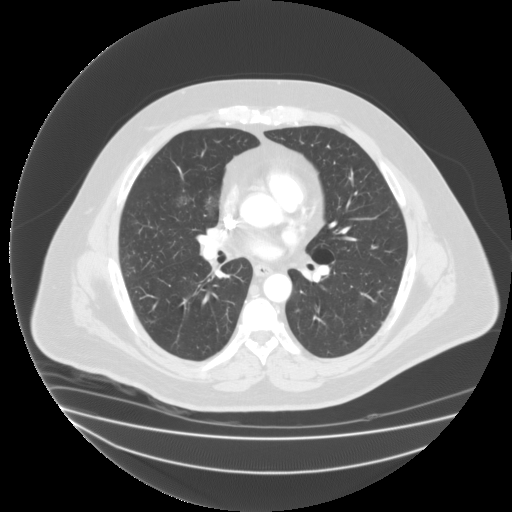
Slice 100/183 of a chest CT, counting up from the lowest; image width 484 mm, slice thickness 2.00 mm. Two pulmonary nodules on this slice, listed from the image's left to its right. (1) Pulmonary nodule outlined by two of the four readers; box left=176, top=195, right=188, bottom=206 (the union of the readers' outlines on this slice); median longest diameter on this slice 13.3 mm (readers' outlines 12.9–13.6 mm). Ratings, median across the readers with their spread, for the whole nodule: texture 1/5 (non-solid) from both readers; margin 1/5 (indistinct), both readers agreeing; sphericity 4/5 from both readers; calcification absent, both readers agreeing; internal structure split among the readers: soft tissue (one), fluid (one); subtlety 3/5 at the median of two readers, spread 2–4; malignancy likelihood 3/5, both readers agreeing. (2) Pulmonary nodule, outlined by three of the four readers. Box on this slice left=203, top=192, right=220, bottom=218, the union of the readers' outlines on this slice; median longest diameter on this slice 23.2 mm (readers' outlines 22.7–24.6 mm). Median ratings and the readers' spread, for the whole nodule: texture 1/5 (non-solid) from all three readers; margin 2/5 at the median of three readers, spread 2/5 to 3/5; sphericity 3/5 (ovoid) at the median of three readers, spread 3/5 (ovoid) to 4/5; calcification absent, all three readers agreeing; internal structure: soft tissue (two), fluid (one); median subtlety 2/5 (readers ranged 2–5); median malignancy likelihood 3/5 (readers ranged 3–4). Scale key (1–5): texture non-solid→solid, margin indistinct→circumscribed, sphericity linear→round, subtlety extremely subtle→obvious, malignancy likelihood highly unlikely→highly suspicious of cancer. Box edges are in pixels from the top-left corner of the image.
Tube voltage 135 kVp; convolution kernel FC03.